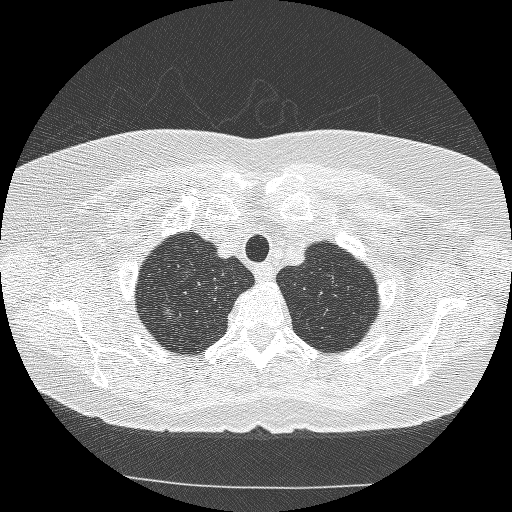
Axial chest CT slice 233 of 253 (counted from the lowest slice); 1.25 mm thick, image width 320 mm. Pulmonary nodule at left=158, top=305, right=175, bottom=319 (box = the union of the readers' outlines on this slice), outlined by all four readers, three of them on this slice; longest diameter on this slice 8.6 mm on average over the three outlines (5.4–12.3 mm). Ratings, by the readers' most common answer with dissent counted, for the whole nodule: most readers (three of four) put texture at 1/5 (non-solid), others 3/5 (part-solid) (one); margin 3/5 by two of four readers; the rest gave 2/5 (one), 4/5 (one); sphericity 4/5 by two of four readers; the rest gave 2/5 (one), 3/5 (ovoid) (one); calcification absent from all four readers; internal structure soft tissue, all four readers agreeing; subtlety 4/5 by two of four readers; the rest gave 3/5 (one), 5/5 (one); malignancy likelihood 4/5 by two of four readers; the rest gave 3/5 (one), 5/5 (one). Scale key (1–5): texture non-solid→solid, margin indistinct→circumscribed, sphericity linear→round, subtlety extremely subtle→obvious, malignancy likelihood highly unlikely→highly suspicious of cancer. Box edges are in pixels from the top-left corner of the image.
Tube voltage 120 kVp; convolution kernel BONE.